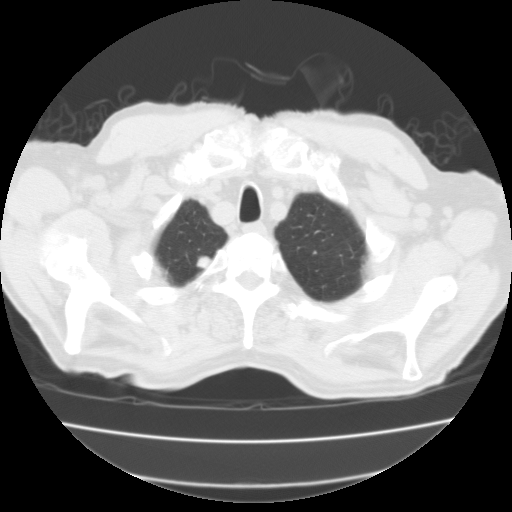
Axial slice 89 of 111 of a chest CT (slice 1 is the lowest), reconstructed with the FC01 kernel at 135 kVp; 3.00 mm slice thickness and 366 mm image width.
Pulmonary nodule outlined by all four readers; box left=196, top=255, right=211, bottom=270 (the union of the readers' outlines on this slice); median longest diameter on this slice 11.0 mm (readers' outlines 9.9–11.5 mm). Median ratings and the readers' spread, for the whole nodule: texture 5/5 (solid), all four readers agreeing; margin 5/5 (circumscribed) from all four readers; median sphericity 4/5 (readers ranged 4/5 to 5/5 (round)); calcification absent from all four readers; internal structure soft tissue, all four readers agreeing; median subtlety 5/5 (readers ranged 3–5); median malignancy likelihood 3/5 (readers ranged 2–4). Scale key (1–5): texture non-solid→solid, margin indistinct→circumscribed, sphericity linear→round, subtlety extremely subtle→obvious, malignancy likelihood highly unlikely→highly suspicious of cancer. Box edges are in pixels from the top-left corner of the image.